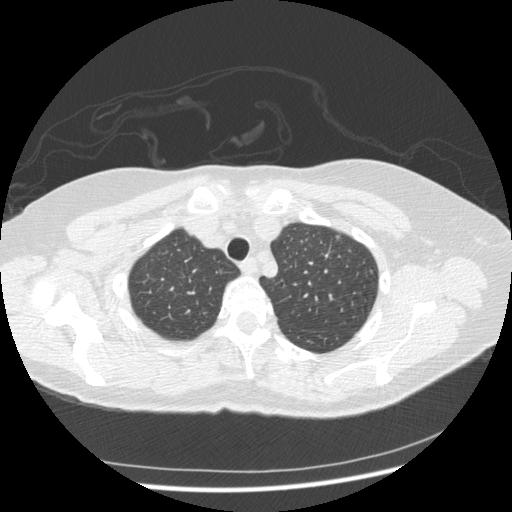
This is axial slice 364 of 436 (slice 1 is the lowest) of a chest CT; the image is 360 mm wide and the slice is 1.25 mm thick. Pulmonary nodule outlined by one of the four readers; box left=335, top=235, right=339, bottom=240 (that reader's outline on this slice); longest diameter on this slice 4.1 mm. Ratings by that reader, for the whole nodule: texture 5/5 (solid); margin 4/5; sphericity 3/5 (ovoid); calcification absent; internal structure soft tissue; subtlety 4/5; malignancy likelihood 5/5. Scale key (1–5): texture non-solid→solid, margin indistinct→circumscribed, sphericity linear→round, subtlety extremely subtle→obvious, malignancy likelihood highly unlikely→highly suspicious of cancer. Box edges are in pixels from the top-left corner of the image.
Tube voltage 120 kVp; convolution kernel STANDARD.